Axial slice 79 of 122 of a chest CT (slice 1 is the lowest), reconstructed with the FC01 kernel at 135 kVp; 3.00 mm slice thickness and 300 mm image width.
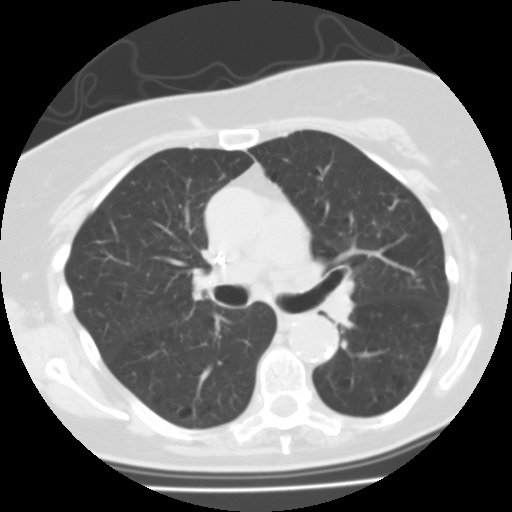
Pulmonary nodule outlined by all four readers, one of them on this slice; box left=407, top=278, right=412, bottom=281 (the one reader's outline on this slice); longest diameter on this slice 3.2 mm. Ratings, by the readers' most common answer with dissent counted, for the whole nodule: most readers (three of four) put texture at 5/5 (solid), others 4/5 (one); margin 3/5 by two of four readers; the rest gave 4/5 (one), 5/5 (circumscribed) (one); most readers (three of four) put sphericity at 3/5 (ovoid), others 4/5 (one); calcification absent by three of four readers, solid calcification (one); internal structure soft tissue, all four readers agreeing; subtlety 4/5 by two of four readers; the rest gave 2/5 (one), 3/5 (one); malignancy likelihood 3/5 by two of four readers; the rest gave 1/5 (one), 2/5 (one). Scale key (1–5): texture non-solid→solid, margin indistinct→circumscribed, sphericity linear→round, subtlety extremely subtle→obvious, malignancy likelihood highly unlikely→highly suspicious of cancer. Box edges are in pixels from the top-left corner of the image.